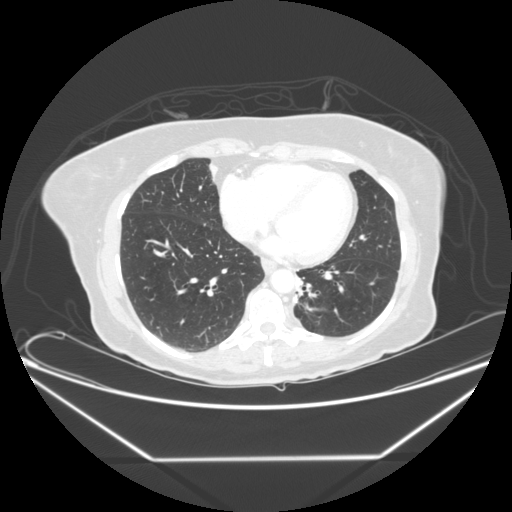
One axial slice (85 of 245, counting up from the lowest) of a chest CT acquired at 120 kVp with the STANDARD kernel; the image is 423 mm wide and the slice is 1.25 mm thick.
Pulmonary nodule, outlined by all four readers, one of them on this slice. Box on this slice left=303, top=302, right=309, bottom=309, the one reader's outline on this slice; longest diameter on this slice 7.1 mm. The readers' prevailing ratings and who disagreed, for the whole nodule: texture 5/5 (solid), all four readers agreeing; margin 4/5 by three of four readers; the rest gave 5/5 (circumscribed) (one); sphericity 4/5 by two of four readers; the rest gave 3/5 (ovoid) (one), 5/5 (round) (one); calcification absent, all four readers agreeing; internal structure soft tissue from all four readers; subtlety split among the readers: 2/5 (one), 3/5 (one), 4/5 (one), 5/5 (one); malignancy likelihood 3/5 by three of four readers; the rest gave 4/5 (one). Scale key (1–5): texture non-solid→solid, margin indistinct→circumscribed, sphericity linear→round, subtlety extremely subtle→obvious, malignancy likelihood highly unlikely→highly suspicious of cancer. Box edges are in pixels from the top-left corner of the image.